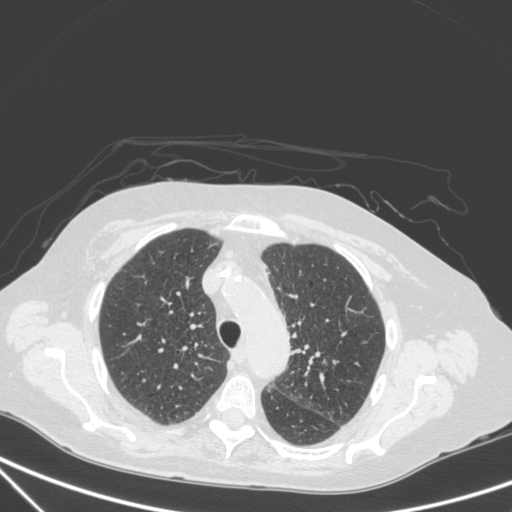
Axial chest CT slice 248 of 350 (counted from the lowest slice); tube voltage 120 kVp, convolution kernel C; slices 1.50 mm thick, image width 371 mm.
Pulmonary nodule outlined by all four readers, three of them on this slice; box left=322, top=359, right=327, bottom=365 (the union of the readers' outlines on this slice); longest diameter on this slice 4.1 mm on average over the three outlines (3.2–5.2 mm). The readers' prevailing ratings and who disagreed, for the whole nodule: texture 5/5 (solid) from all four readers; margin 4/5 from all four readers; sphericity 3/5 (ovoid) by three of four readers; the rest gave 4/5 (one); calcification absent from all four readers; internal structure soft tissue from all four readers; subtlety 5/5 by three of four readers; the rest gave 4/5 (one); malignancy likelihood split among the readers: 2/5 (one), 3/5 (one), 4/5 (one), 5/5 (one). Scale key (1–5): texture non-solid→solid, margin indistinct→circumscribed, sphericity linear→round, subtlety extremely subtle→obvious, malignancy likelihood highly unlikely→highly suspicious of cancer. Box edges are in pixels from the top-left corner of the image.